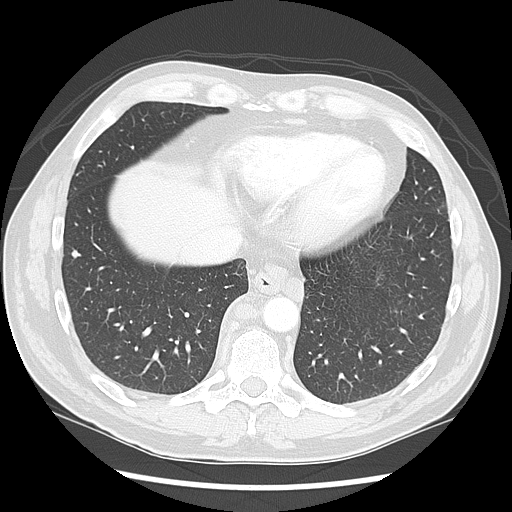
Axial slice 49 of 139 of a chest CT (slice 1 is the lowest), reconstructed with the LUNG kernel at 120 kVp; 2.50 mm slice thickness and 360 mm image width.
Pulmonary nodule at left=71, top=249, right=78, bottom=259 (box = the union of the readers' outlines on this slice), outlined by two of the four readers; median longest diameter on this slice 6.6 mm (readers' outlines 5.8–7.3 mm). Ratings, median across the readers with their spread, for the whole nodule: texture 5/5 (solid), both readers agreeing; margin 4.5/5 at the median of two readers, spread 4/5 to 5/5 (circumscribed); sphericity 4/5 from both readers; calcification absent, both readers agreeing; internal structure soft tissue, both readers agreeing; subtlety 3.5/5 at the median of two readers, spread 3–4; malignancy likelihood 2/5 from both readers. Scale key (1–5): texture non-solid→solid, margin indistinct→circumscribed, sphericity linear→round, subtlety extremely subtle→obvious, malignancy likelihood highly unlikely→highly suspicious of cancer. Box edges are in pixels from the top-left corner of the image.